Axial chest CT slice 21 of 111 (counted from the lowest slice); tube voltage 135 kVp, convolution kernel FC01; slices 3.00 mm thick, image width 298 mm.
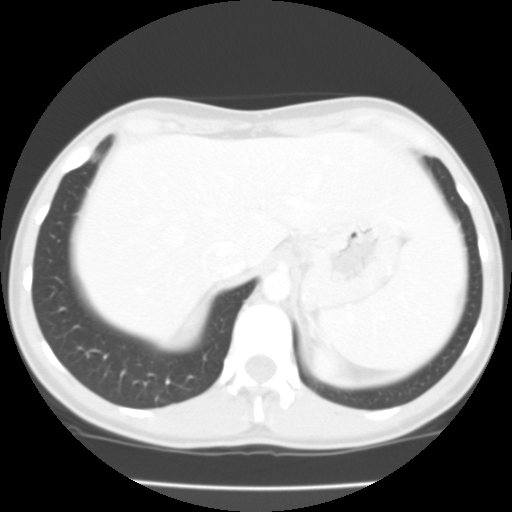
Pulmonary nodule, outlined by all four readers, one of them on this slice. Box on this slice left=160, top=399, right=171, bottom=404, the one reader's outline on this slice; longest diameter on this slice 6.6 mm. The readers' ratings, as ranges where they differ, for the whole nodule: texture from 3/5 (part-solid) to 5/5 (solid) across the four readers; margin from 1/5 (indistinct) to 3/5 across the four readers; sphericity from 2/5 to 3/5 (ovoid) across the four readers; calcification absent, all four readers agreeing; internal structure soft tissue from all four readers; subtlety rated between 4 and 5 out of 5 by the four readers; malignancy likelihood from 3/5 to 4/5 across the four readers. Scale key (1–5): texture non-solid→solid, margin indistinct→circumscribed, sphericity linear→round, subtlety extremely subtle→obvious, malignancy likelihood highly unlikely→highly suspicious of cancer. Box edges are in pixels from the top-left corner of the image.